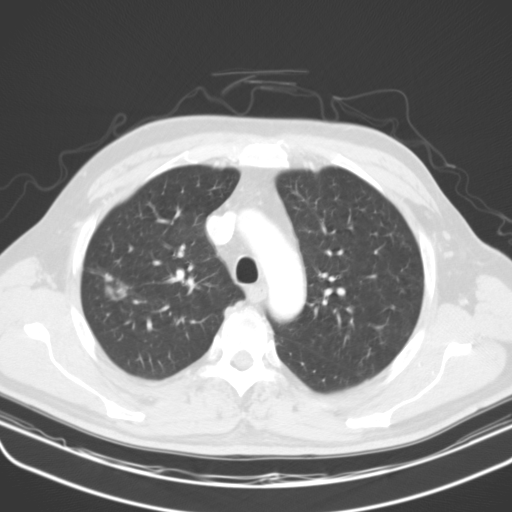
This is axial slice 107 of 134 (slice 1 is the lowest) of a chest CT; the image is 366 mm wide and the slice is 3.00 mm thick. Pulmonary nodule, outlined by all four readers, three of them on this slice. Box on this slice left=103, top=272, right=130, bottom=301, the union of the readers' outlines on this slice; longest diameter on this slice 22.6 mm on average over the three outlines (21.8–23.4 mm). Ratings, by the readers' most common answer with dissent counted, for the whole nodule: texture split among the readers: 4/5 (two), 5/5 (solid) (two); margin 3/5 by two of four readers; the rest gave 4/5 (one), 5/5 (circumscribed) (one); most readers (three of four) put sphericity at 3/5 (ovoid), others 4/5 (one); calcification absent by three of four readers, central calcification (one); internal structure soft tissue, all four readers agreeing; subtlety 5/5 from all four readers; malignancy likelihood 3/5 by two of four readers; the rest gave 1/5 (one), 5/5 (one). Scale key (1–5): texture non-solid→solid, margin indistinct→circumscribed, sphericity linear→round, subtlety extremely subtle→obvious, malignancy likelihood highly unlikely→highly suspicious of cancer. Box edges are in pixels from the top-left corner of the image.
Scan settings: 130 kVp, B31s reconstruction kernel.